Chest CT, axial plane, 120 kVp, kernel B45f. Slice 153/330 from the bottom of the scan; thickness 1.00 mm; image width 390 mm.
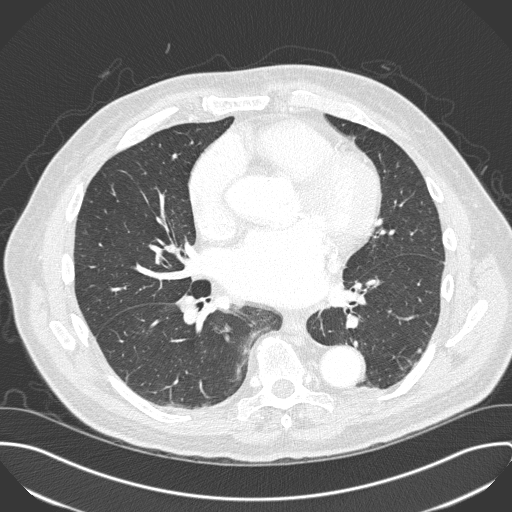
Pulmonary nodule outlined by three of the four readers; box left=416, top=348, right=423, bottom=353 (the union of the readers' outlines on this slice); longest diameter on this slice 5.1 mm on average over the three outlines (4.9–5.4 mm). The readers' prevailing ratings and who disagreed, for the whole nodule: most readers (two of three) put texture at 5/5 (solid), others 4/5 (one); most readers (two of three) put margin at 4/5, others 2/5 (one); sphericity split among the readers: 2/5 (one), 3/5 (ovoid) (one), 4/5 (one); calcification absent from all three readers; internal structure soft tissue, all three readers agreeing; subtlety 3/5 by two of three readers; the rest gave 4/5 (one); malignancy likelihood 3/5 by two of three readers; the rest gave 2/5 (one). Scale key (1–5): texture non-solid→solid, margin indistinct→circumscribed, sphericity linear→round, subtlety extremely subtle→obvious, malignancy likelihood highly unlikely→highly suspicious of cancer. Box edges are in pixels from the top-left corner of the image.